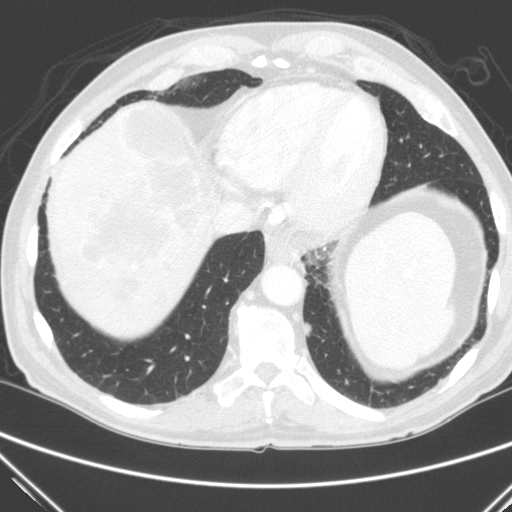
Axial chest CT slice 60 of 290 (counted from the lowest slice); tube voltage 120 kVp, convolution kernel C; slices 2.00 mm thick, image width 349 mm.
Pulmonary nodule outlined by all four readers; box left=303, top=322, right=312, bottom=337 (the union of the readers' outlines on this slice); longest diameter on this slice 9.9 mm on average over the four outlines (9.1–10.6 mm). Ratings, by the readers' most common answer with dissent counted, for the whole nodule: texture 5/5 (solid) from all four readers; most readers (three of four) put margin at 4/5, others 5/5 (circumscribed) (one); sphericity 3/5 (ovoid) by two of four readers; the rest gave 2/5 (one), 4/5 (one); calcification absent from all four readers; internal structure soft tissue, all four readers agreeing; subtlety 4/5 by two of four readers; the rest gave 3/5 (one), 5/5 (one); most readers (three of four) put malignancy likelihood at 3/5, others 4/5 (one). Scale key (1–5): texture non-solid→solid, margin indistinct→circumscribed, sphericity linear→round, subtlety extremely subtle→obvious, malignancy likelihood highly unlikely→highly suspicious of cancer. Box edges are in pixels from the top-left corner of the image.